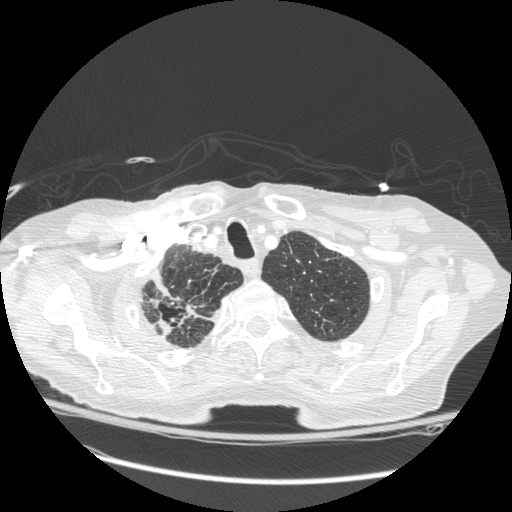
Axial chest CT slice 238 of 272 (counted from the lowest slice); tube voltage 120 kVp, convolution kernel STANDARD; slices 1.25 mm thick, image width 380 mm.
Pulmonary nodule at left=153, top=275, right=192, bottom=336 (box = the one reader's outline on this slice), outlined by all four readers, one of them on this slice; longest diameter on this slice 46.5 mm. Ratings, by the readers' most common answer with dissent counted, for the whole nodule: texture 5/5 (solid) from all four readers; margin 3/5 by three of four readers; the rest gave 5/5 (circumscribed) (one); most readers (three of four) put sphericity at 3/5 (ovoid), others 4/5 (one); calcification absent, all four readers agreeing; internal structure soft tissue from all four readers; subtlety 5/5, all four readers agreeing; most readers (three of four) put malignancy likelihood at 5/5, others 4/5 (one). Scale key (1–5): texture non-solid→solid, margin indistinct→circumscribed, sphericity linear→round, subtlety extremely subtle→obvious, malignancy likelihood highly unlikely→highly suspicious of cancer. Box edges are in pixels from the top-left corner of the image.